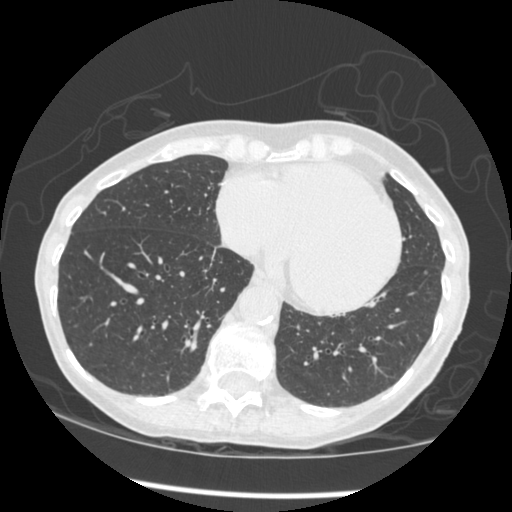
Chest CT, axial plane, 120 kVp, kernel STANDARD. Slice 143/461 from the bottom of the scan; thickness 1.25 mm; image width 330 mm.
Pulmonary nodule at left=424, top=272, right=428, bottom=275 (box = that reader's outline on this slice), outlined by one of the four readers; longest diameter on this slice 2.9 mm. That reader's ratings, for the whole nodule: texture 5/5 (solid); margin 5/5 (circumscribed); sphericity 5/5 (round); calcification absent; internal structure soft tissue; subtlety 3/5; malignancy likelihood 2/5. Scale key (1–5): texture non-solid→solid, margin indistinct→circumscribed, sphericity linear→round, subtlety extremely subtle→obvious, malignancy likelihood highly unlikely→highly suspicious of cancer. Box edges are in pixels from the top-left corner of the image.